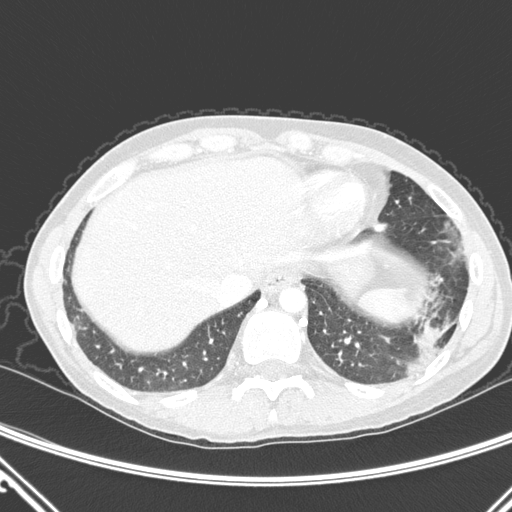
One axial slice (65 of 290, counting up from the lowest) of a chest CT acquired at 120 kVp with the D kernel; the image is 339 mm wide and the slice is 1.00 mm thick.
Pulmonary nodule at left=421, top=321, right=445, bottom=346 (box = the union of the readers' outlines on this slice), outlined by two of the four readers; median longest diameter on this slice 16.6 mm (readers' outlines 16.2–16.9 mm). Median ratings and the readers' spread, for the whole nodule: texture 5/5 (solid), both readers agreeing; margin 1.5/5 at the median of two readers, spread 1/5 (indistinct) to 2/5; sphericity 3.5/5 at the median of two readers, spread 3/5 (ovoid) to 4/5; calcification absent from both readers; internal structure soft tissue from both readers; subtlety 4/5, both readers agreeing; malignancy likelihood 3.5/5 at the median of two readers, spread 3–4. Scale key (1–5): texture non-solid→solid, margin indistinct→circumscribed, sphericity linear→round, subtlety extremely subtle→obvious, malignancy likelihood highly unlikely→highly suspicious of cancer. Box edges are in pixels from the top-left corner of the image.